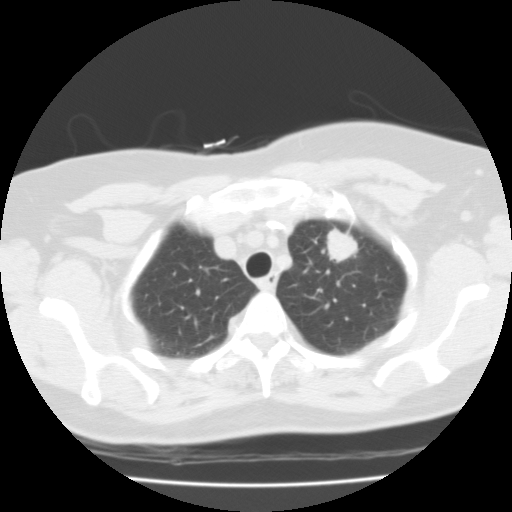
Chest CT, axial plane, 135 kVp, kernel FC01. Slice 69/87 from the bottom of the scan; thickness 3.00 mm; image width 333 mm.
Pulmonary nodule outlined by all four readers; box left=327, top=223, right=360, bottom=263 (the union of the readers' outlines on this slice); median longest diameter on this slice 26.1 mm (readers' outlines 21.6–26.9 mm). Median ratings and the readers' spread, for the whole nodule: texture 5/5 (solid) at the median of four readers, spread 4/5 to 5/5 (solid); median margin 3/5 (readers ranged 2/5 to 5/5 (circumscribed)); sphericity 4/5 at the median of four readers, spread 3/5 (ovoid) to 4/5; calcification split among the readers: non-central calcification (two), absent (two); internal structure soft tissue from all four readers; subtlety 5/5 from all four readers; malignancy likelihood 4.5/5 at the median of four readers, spread 3–5. Scale key (1–5): texture non-solid→solid, margin indistinct→circumscribed, sphericity linear→round, subtlety extremely subtle→obvious, malignancy likelihood highly unlikely→highly suspicious of cancer. Box edges are in pixels from the top-left corner of the image.